One axial slice (296 of 417, counting up from the lowest) of a chest CT acquired at 120 kVp with the STANDARD kernel; the image is 360 mm wide and the slice is 1.25 mm thick.
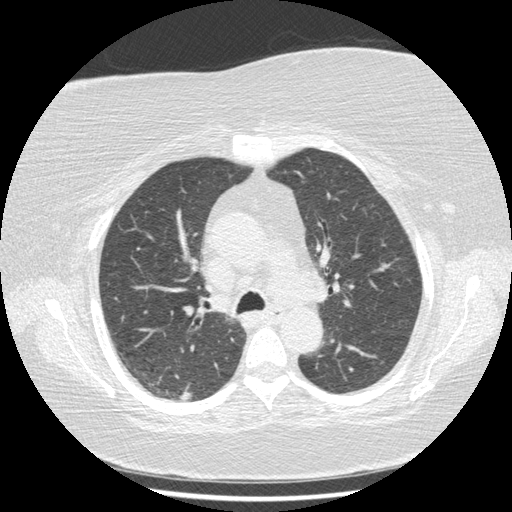
Pulmonary nodule, outlined by all four readers. Box on this slice left=179, top=391, right=194, bottom=401, the union of the readers' outlines on this slice; the four outlines give a longest diameter on this slice between 8.0 and 11.1 mm. The readers' ratings, as ranges where they differ, for the whole nodule: texture 5/5 (solid), all four readers agreeing; margin from 4/5 to 5/5 (circumscribed) across the four readers; sphericity from 3/5 (ovoid) to 5/5 (round) across the four readers; calcification absent, all four readers agreeing; internal structure soft tissue, all four readers agreeing; subtlety 3–5/5 (the readers disagree); malignancy likelihood 2–4/5 (the readers disagree). Scale key (1–5): texture non-solid→solid, margin indistinct→circumscribed, sphericity linear→round, subtlety extremely subtle→obvious, malignancy likelihood highly unlikely→highly suspicious of cancer. Box edges are in pixels from the top-left corner of the image.